Chest CT, axial plane, 120 kVp, kernel STANDARD. Slice 98/433 from the bottom of the scan; thickness 1.25 mm; image width 280 mm.
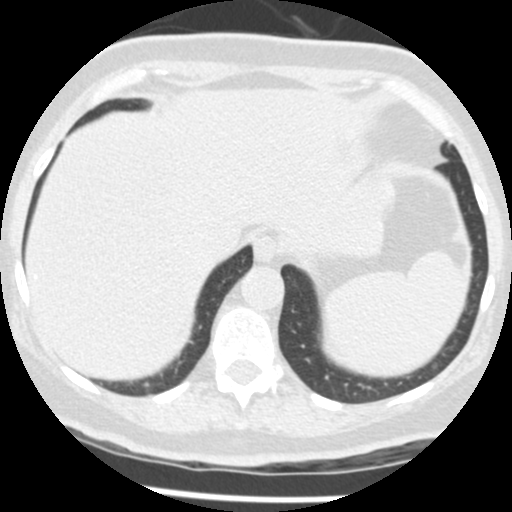
Pulmonary nodule outlined by two of the four readers, one of them on this slice; box left=469, top=248, right=472, bottom=252 (the one reader's outline on this slice); longest diameter on this slice 2.4 mm. Ratings, median across the readers with their spread, for the whole nodule: texture 5/5 (solid), both readers agreeing; margin 5/5 (circumscribed), both readers agreeing; sphericity 5/5 (round), both readers agreeing; calcification solid calcification, both readers agreeing; internal structure soft tissue from both readers; subtlety 5/5, both readers agreeing; malignancy likelihood 1/5, both readers agreeing. Scale key (1–5): texture non-solid→solid, margin indistinct→circumscribed, sphericity linear→round, subtlety extremely subtle→obvious, malignancy likelihood highly unlikely→highly suspicious of cancer. Box edges are in pixels from the top-left corner of the image.